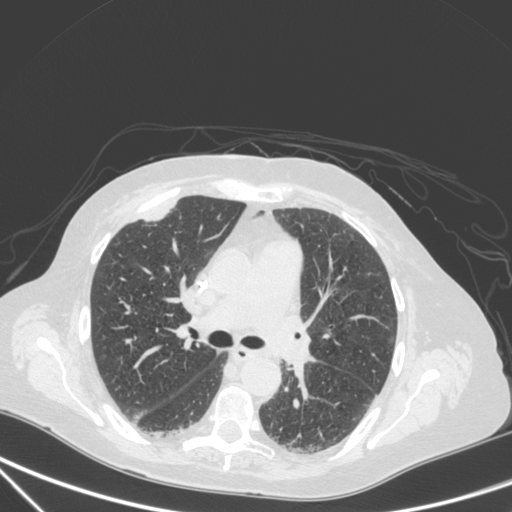
Axial chest CT slice 200 of 350 (counted from the lowest slice); 1.50 mm thick, image width 371 mm. Pulmonary nodule, outlined by one of the four readers. Box on this slice left=145, top=205, right=175, bottom=221, that reader's outline on this slice; longest diameter on this slice 24.6 mm. Ratings by that reader, for the whole nodule: texture 5/5 (solid); margin 4/5; sphericity 2/5; calcification absent; internal structure soft tissue; subtlety 5/5; malignancy likelihood 4/5. Scale key (1–5): texture non-solid→solid, margin indistinct→circumscribed, sphericity linear→round, subtlety extremely subtle→obvious, malignancy likelihood highly unlikely→highly suspicious of cancer. Box edges are in pixels from the top-left corner of the image.
Scan settings: 120 kVp, C reconstruction kernel.